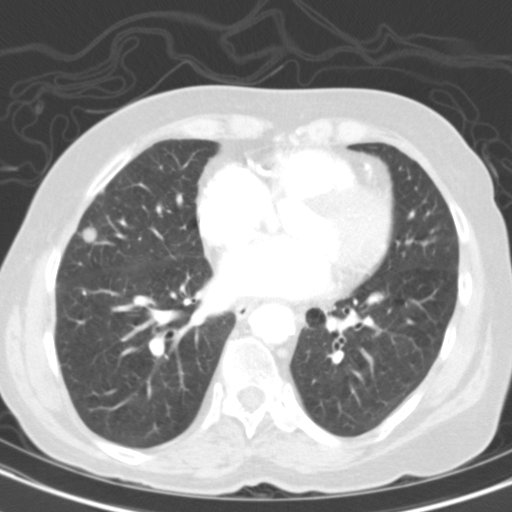
One axial slice (59 of 117, counting up from the lowest) of a chest CT acquired at 130 kVp with the B31s kernel; the image is 290 mm wide and the slice is 3.00 mm thick.
Pulmonary nodule outlined by all four readers; box left=81, top=226, right=98, bottom=244 (the union of the readers' outlines on this slice); longest diameter on this slice 10.2 mm on average over the four outlines (10.1–10.4 mm). The readers' prevailing ratings and who disagreed, for the whole nodule: texture 5/5 (solid) by two of four readers; the rest gave 3/5 (part-solid) (one), 4/5 (one); margin 5/5 (circumscribed) by two of four readers; the rest gave 3/5 (one), 4/5 (one); sphericity 3/5 (ovoid) by two of four readers; the rest gave 4/5 (one), 5/5 (round) (one); calcification absent, all four readers agreeing; internal structure soft tissue, all four readers agreeing; subtlety 5/5, all four readers agreeing; most readers (three of four) put malignancy likelihood at 5/5, others 4/5 (one). Scale key (1–5): texture non-solid→solid, margin indistinct→circumscribed, sphericity linear→round, subtlety extremely subtle→obvious, malignancy likelihood highly unlikely→highly suspicious of cancer. Box edges are in pixels from the top-left corner of the image.